Chest CT, axial plane, 120 kVp, kernel STANDARD. Slice 95/145 from the bottom of the scan; thickness 2.50 mm; image width 420 mm.
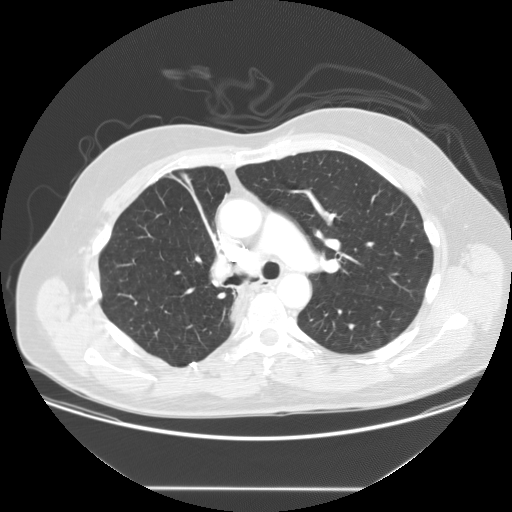
No nodule of 3 mm or larger was outlined by any of the four readers on this slice.